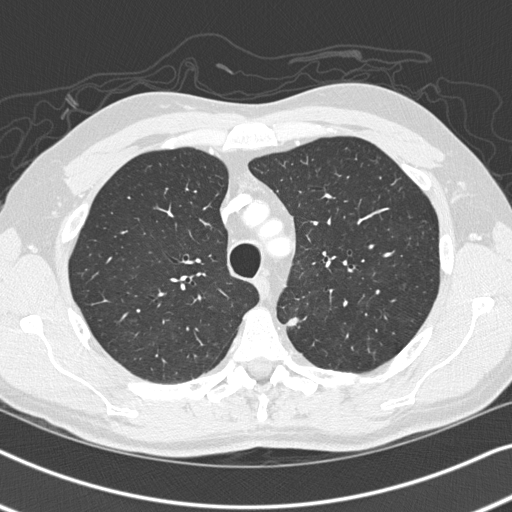
Axial chest CT slice 248 of 326 (counted from the lowest slice); tube voltage 120 kVp, convolution kernel B45f; slices 1.00 mm thick, image width 330 mm.
Pulmonary nodule, outlined by three of the four readers. Box on this slice left=284, top=316, right=299, bottom=326, the union of the readers' outlines on this slice; median longest diameter on this slice 9.3 mm (readers' outlines 6.9–10.7 mm). Median ratings and the readers' spread, for the whole nodule: median texture 5/5 (solid) (readers ranged 4/5 to 5/5 (solid)); margin 4/5 at the median of three readers, spread 3/5 to 5/5 (circumscribed); sphericity 3/5 (ovoid) at the median of three readers, spread 2/5 to 5/5 (round); calcification absent, all three readers agreeing; internal structure soft tissue, all three readers agreeing; subtlety 4/5 at the median of three readers, spread 3–5; median malignancy likelihood 2/5 (readers ranged 2–3). Scale key (1–5): texture non-solid→solid, margin indistinct→circumscribed, sphericity linear→round, subtlety extremely subtle→obvious, malignancy likelihood highly unlikely→highly suspicious of cancer. Box edges are in pixels from the top-left corner of the image.